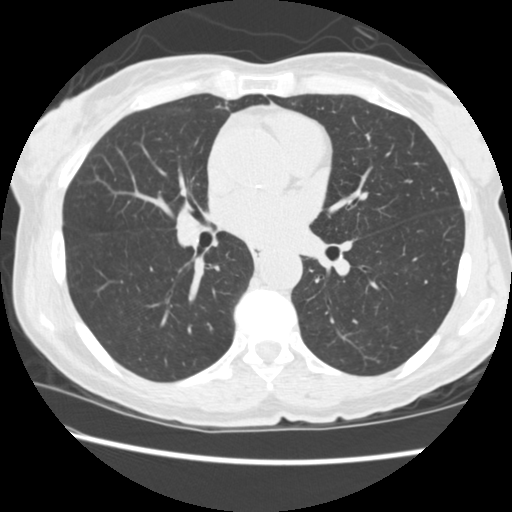
Axial slice 259 of 519 of a chest CT (slice 1 is the lowest), reconstructed with the STANDARD kernel at 120 kVp; 1.25 mm slice thickness and 320 mm image width.
No nodule 3 mm or larger was outlined here by any reader.